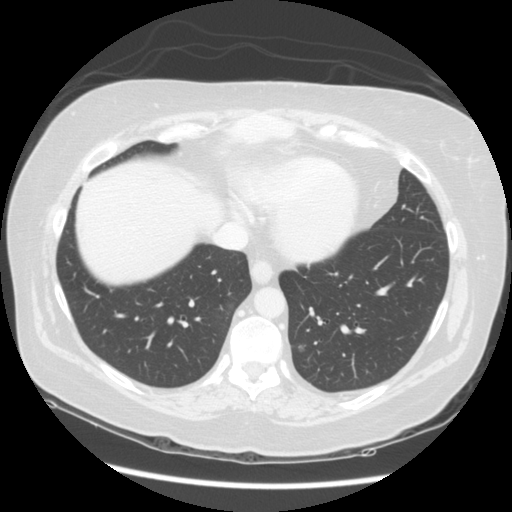
Axial slice 44 of 123 of a chest CT (slice 1 is the lowest), reconstructed with the STANDARD kernel at 140 kVp; 2.50 mm slice thickness and 360 mm image width.
Pulmonary nodule outlined by three of the four readers; box left=298, top=345, right=304, bottom=350 (the union of the readers' outlines on this slice); longest diameter on this slice 3.7 mm on average over the three outlines (2.2–5.1 mm). Ratings, by the readers' most common answer with dissent counted, for the whole nodule: most readers (two of three) put texture at 5/5 (solid), others 4/5 (one); margin split among the readers: 2/5 (one), 4/5 (one), 5/5 (circumscribed) (one); sphericity 4/5 by two of three readers; the rest gave 5/5 (round) (one); calcification absent from all three readers; internal structure soft tissue, all three readers agreeing; subtlety 3/5 by two of three readers; the rest gave 4/5 (one); malignancy likelihood split among the readers: 2/5 (one), 3/5 (one), 4/5 (one). Scale key (1–5): texture non-solid→solid, margin indistinct→circumscribed, sphericity linear→round, subtlety extremely subtle→obvious, malignancy likelihood highly unlikely→highly suspicious of cancer. Box edges are in pixels from the top-left corner of the image.